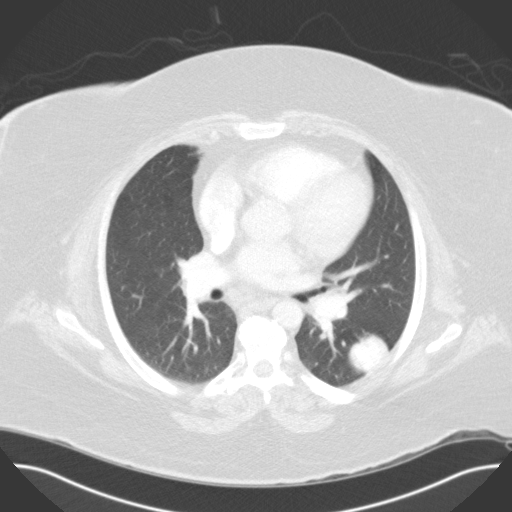
Slice 78/117 of a chest CT, counting up from the lowest; image width 399 mm, slice thickness 3.00 mm. Pulmonary nodule at left=347, top=334, right=388, bottom=372 (box = the union of the readers' outlines on this slice), outlined by two of the four readers; longest diameter on this slice 32.0–33.5 mm across the two outlines. The readers' ratings, as ranges where they differ, for the whole nodule: texture 5/5 (solid), both readers agreeing; margin 5/5 (circumscribed) from both readers; sphericity 5/5 (round) from both readers; calcification split among the readers: laminated calcification (one), absent (one); internal structure soft tissue, both readers agreeing; subtlety 5/5 from both readers; malignancy likelihood from 2/5 to 3/5 across the two readers. Scale key (1–5): texture non-solid→solid, margin indistinct→circumscribed, sphericity linear→round, subtlety extremely subtle→obvious, malignancy likelihood highly unlikely→highly suspicious of cancer. Box edges are in pixels from the top-left corner of the image.
Tube voltage 120 kVp; convolution kernel B31f.